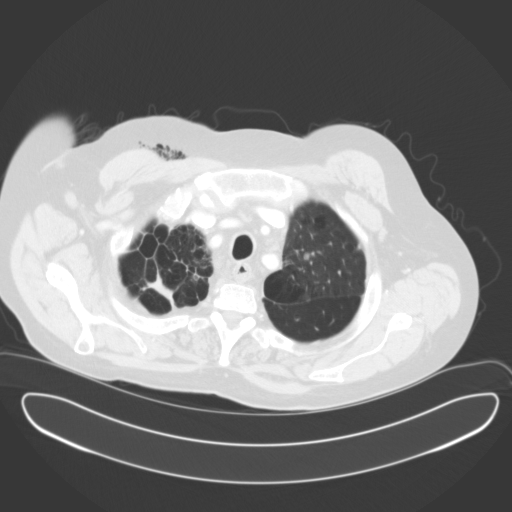
Axial chest CT slice 138 of 153 (counted from the lowest slice); tube voltage 120 kVp, convolution kernel B31f; slices 3.00 mm thick, image width 428 mm.
Pulmonary nodule outlined by two of the four readers; box left=305, top=254, right=309, bottom=259 (the union of the readers' outlines on this slice); median longest diameter on this slice 4.7 mm (readers' outlines 4.5–4.9 mm). Ratings, median across the readers with their spread, for the whole nodule: texture 5/5 (solid), both readers agreeing; median margin 4/5 (readers ranged 3/5 to 5/5 (circumscribed)); sphericity 5/5 (round), both readers agreeing; calcification split among the readers: absent (one), central calcification (one); internal structure soft tissue from both readers; median subtlety 3.5/5 (readers ranged 3–4); malignancy likelihood 1/5, both readers agreeing. Scale key (1–5): texture non-solid→solid, margin indistinct→circumscribed, sphericity linear→round, subtlety extremely subtle→obvious, malignancy likelihood highly unlikely→highly suspicious of cancer. Box edges are in pixels from the top-left corner of the image.